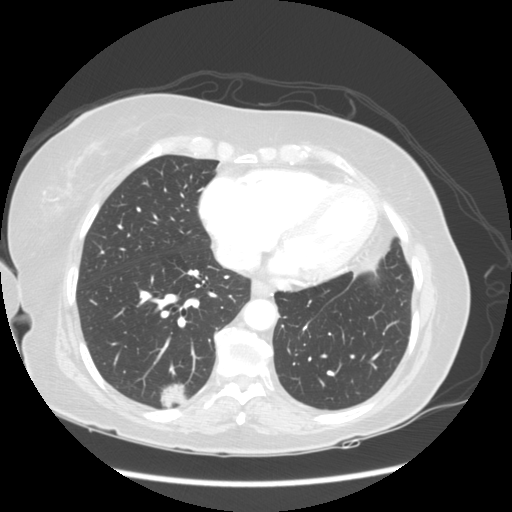
Axial chest CT slice 70 of 141 (counted from the lowest slice); tube voltage 120 kVp, convolution kernel STANDARD; slices 2.50 mm thick, image width 360 mm.
Pulmonary nodule at left=159, top=382, right=187, bottom=409 (box = the union of the readers' outlines on this slice), outlined by all four readers; median longest diameter on this slice 21.4 mm (readers' outlines 21.0–23.0 mm). Median ratings and the readers' spread, for the whole nodule: texture 5/5 (solid), all four readers agreeing; margin 3/5 at the median of four readers, spread 2/5 to 4/5; sphericity 4/5 at the median of four readers, spread 3/5 (ovoid) to 5/5 (round); calcification absent, all four readers agreeing; internal structure soft tissue, all four readers agreeing; subtlety 5/5, all four readers agreeing; malignancy likelihood 5/5, all four readers agreeing. Scale key (1–5): texture non-solid→solid, margin indistinct→circumscribed, sphericity linear→round, subtlety extremely subtle→obvious, malignancy likelihood highly unlikely→highly suspicious of cancer. Box edges are in pixels from the top-left corner of the image.